Axial slice 179 of 506 of a chest CT (slice 1 is the lowest), reconstructed with the B30f kernel at 120 kVp; 0.75 mm slice thickness and 358 mm image width.
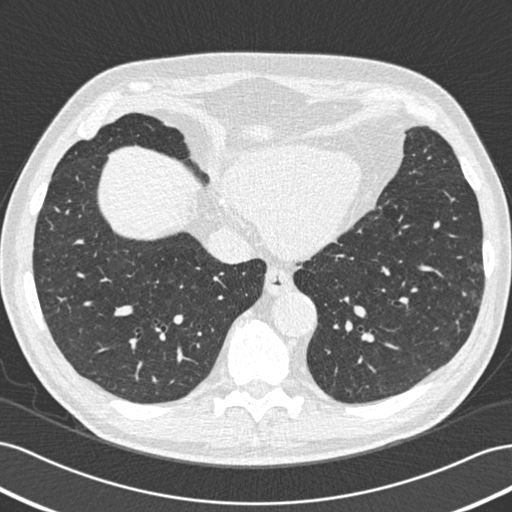
Pulmonary nodule outlined by all four readers; box left=462, top=292, right=467, bottom=296 (the union of the readers' outlines on this slice); longest diameter on this slice 3.0 mm on average over the four outlines (1.0–4.1 mm). Ratings, by the readers' most common answer with dissent counted, for the whole nodule: texture 5/5 (solid), all four readers agreeing; margin 5/5 (circumscribed) by two of four readers; the rest gave 3/5 (one), 4/5 (one); sphericity 3/5 (ovoid) by three of four readers; the rest gave 5/5 (round) (one); calcification absent, all four readers agreeing; internal structure soft tissue from all four readers; subtlety split among the readers: 2/5 (two), 3/5 (two); malignancy likelihood 3/5 by two of four readers; the rest gave 1/5 (one), 2/5 (one). Scale key (1–5): texture non-solid→solid, margin indistinct→circumscribed, sphericity linear→round, subtlety extremely subtle→obvious, malignancy likelihood highly unlikely→highly suspicious of cancer. Box edges are in pixels from the top-left corner of the image.